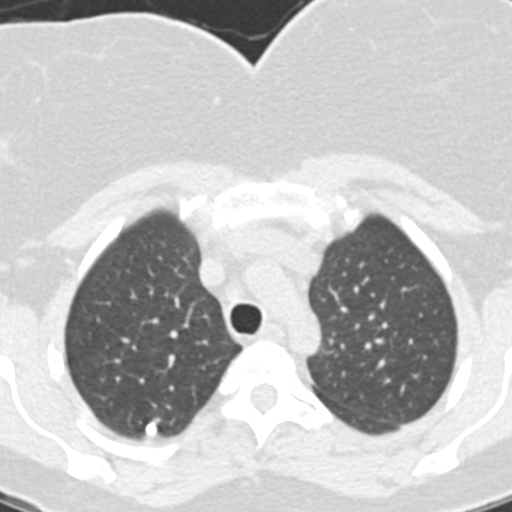
Axial slice 153 of 331 of a chest CT (slice 1 is the lowest), reconstructed with the B20s kernel at 130 kVp; 1.25 mm slice thickness and 254 mm image width.
Pulmonary nodule, outlined by all four readers. Box on this slice left=145, top=422, right=157, bottom=437, the union of the readers' outlines on this slice; median longest diameter on this slice 6.9 mm (readers' outlines 6.3–7.8 mm). Ratings, median across the readers with their spread, for the whole nodule: texture 5/5 (solid), all four readers agreeing; margin 5/5 (circumscribed) from all four readers; sphericity 5/5 (round) at the median of four readers, spread 4/5 to 5/5 (round); calcification: solid calcification (three), central calcification (one); internal structure soft tissue, all four readers agreeing; subtlety 5/5 at the median of four readers, spread 4–5; malignancy likelihood 1/5 from all four readers. Scale key (1–5): texture non-solid→solid, margin indistinct→circumscribed, sphericity linear→round, subtlety extremely subtle→obvious, malignancy likelihood highly unlikely→highly suspicious of cancer. Box edges are in pixels from the top-left corner of the image.